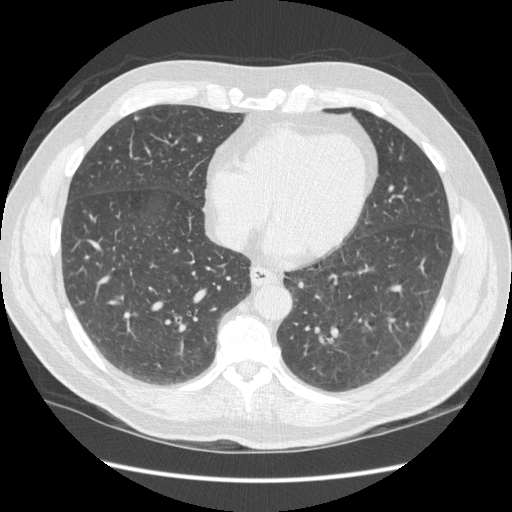
Axial chest CT slice 160 of 449 (counted from the lowest slice); 1.25 mm thick, image width 380 mm. Pulmonary nodule outlined by one of the four readers; box left=134, top=116, right=139, bottom=121 (that reader's outline on this slice); longest diameter on this slice 4.8 mm. Ratings by that reader, for the whole nodule: texture 5/5 (solid); margin 5/5 (circumscribed); sphericity 5/5 (round); calcification absent; internal structure soft tissue; subtlety 4/5; malignancy likelihood 3/5. Scale key (1–5): texture non-solid→solid, margin indistinct→circumscribed, sphericity linear→round, subtlety extremely subtle→obvious, malignancy likelihood highly unlikely→highly suspicious of cancer. Box edges are in pixels from the top-left corner of the image.
Acquired at 120 kVp and reconstructed with the STANDARD kernel.